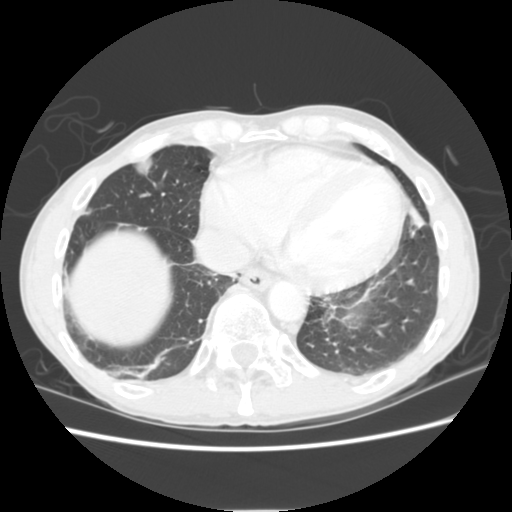
One axial slice (62 of 255, counting up from the lowest) of a chest CT acquired at 120 kVp with the STANDARD kernel; the image is 340 mm wide and the slice is 2.50 mm thick.
Pulmonary nodule outlined by all four readers; box left=132, top=155, right=154, bottom=176 (the union of the readers' outlines on this slice); longest diameter on this slice 12.4–16.1 mm across the four outlines. Ratings across the readers, for the whole nodule: texture 5/5 (solid) from all four readers; margin from 4/5 to 5/5 (circumscribed) across the four readers; sphericity from 3/5 (ovoid) to 5/5 (round) across the four readers; calcification absent, all four readers agreeing; internal structure soft tissue, all four readers agreeing; subtlety 5/5, all four readers agreeing; malignancy likelihood from 3/5 to 5/5 across the four readers. Scale key (1–5): texture non-solid→solid, margin indistinct→circumscribed, sphericity linear→round, subtlety extremely subtle→obvious, malignancy likelihood highly unlikely→highly suspicious of cancer. Box edges are in pixels from the top-left corner of the image.